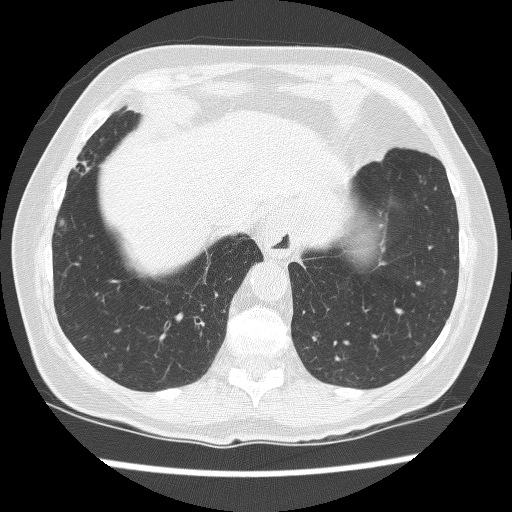
This is axial slice 64 of 241 (slice 1 is the lowest) of a chest CT; the image is 312 mm wide and the slice is 1.25 mm thick. Pulmonary nodule outlined by one of the four readers; box left=59, top=218, right=65, bottom=226 (that reader's outline on this slice); longest diameter on this slice 5.5 mm. Ratings by that reader, for the whole nodule: texture 1/5 (non-solid); margin 1/5 (indistinct); sphericity 4/5; calcification absent; internal structure soft tissue; subtlety 2/5; malignancy likelihood 3/5. Scale key (1–5): texture non-solid→solid, margin indistinct→circumscribed, sphericity linear→round, subtlety extremely subtle→obvious, malignancy likelihood highly unlikely→highly suspicious of cancer. Box edges are in pixels from the top-left corner of the image.
Tube voltage 120 kVp; convolution kernel BONE.